Axial chest CT slice 378 of 541 (counted from the lowest slice); tube voltage 120 kVp, convolution kernel STANDARD; slices 1.25 mm thick, image width 300 mm.
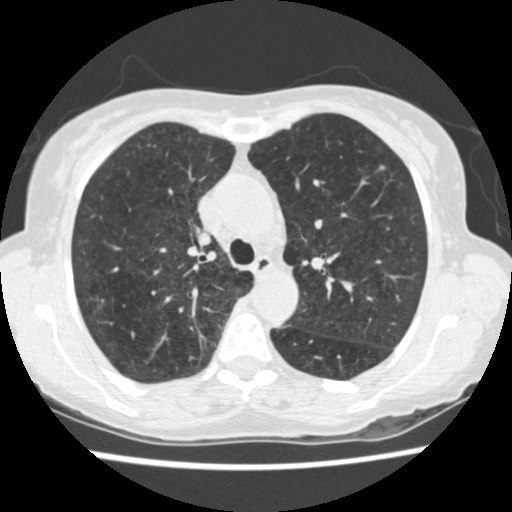
Pulmonary nodule outlined by all four readers; box left=377, top=165, right=386, bottom=171 (the union of the readers' outlines on this slice); longest diameter on this slice 4.5 mm on average over the four outlines (3.4–5.6 mm). The readers' prevailing ratings and who disagreed, for the whole nodule: most readers (three of four) put texture at 5/5 (solid), others 4/5 (one); most readers (three of four) put margin at 4/5, others 5/5 (circumscribed) (one); sphericity 3/5 (ovoid) by two of four readers; the rest gave 2/5 (one), 5/5 (round) (one); calcification absent by three of four readers, central calcification (one); internal structure soft tissue from all four readers; subtlety 3/5 by two of four readers; the rest gave 4/5 (one), 5/5 (one); malignancy likelihood split among the readers: 1/5 (one), 2/5 (one), 3/5 (one), 4/5 (one). Scale key (1–5): texture non-solid→solid, margin indistinct→circumscribed, sphericity linear→round, subtlety extremely subtle→obvious, malignancy likelihood highly unlikely→highly suspicious of cancer. Box edges are in pixels from the top-left corner of the image.